Axial chest CT slice 203 of 333 (counted from the lowest slice); tube voltage 120 kVp, convolution kernel B70f; slices 2.00 mm thick, image width 397 mm.
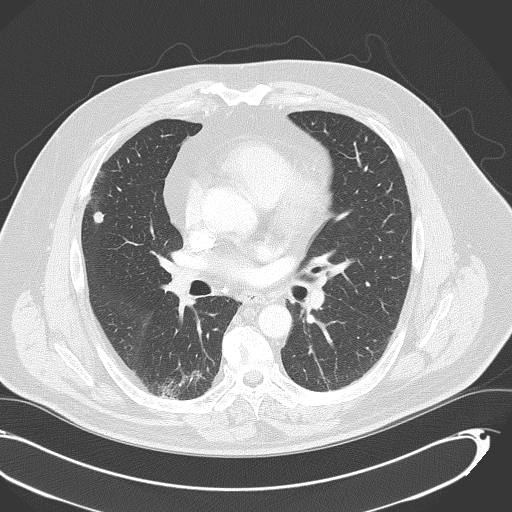
Pulmonary nodule, outlined by all four readers. Box on this slice left=93, top=211, right=105, bottom=224, the union of the readers' outlines on this slice; the four outlines give a longest diameter on this slice between 8.4 and 11.0 mm. Ratings across the readers, for the whole nodule: texture 5/5 (solid), all four readers agreeing; margin from 4/5 to 5/5 (circumscribed) across the four readers; sphericity from 4/5 to 5/5 (round) across the four readers; calcification: absent (three), non-central calcification (one); internal structure soft tissue from all four readers; subtlety from 3/5 to 5/5 across the four readers; malignancy likelihood 1–4/5 (the readers disagree). Scale key (1–5): texture non-solid→solid, margin indistinct→circumscribed, sphericity linear→round, subtlety extremely subtle→obvious, malignancy likelihood highly unlikely→highly suspicious of cancer. Box edges are in pixels from the top-left corner of the image.